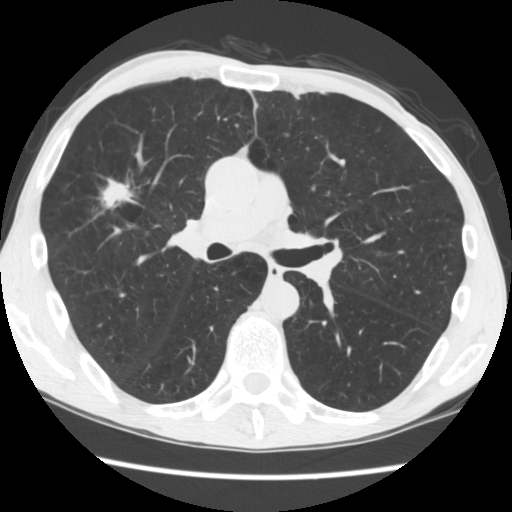
One axial slice (102 of 181, counting up from the lowest) of a chest CT acquired at 120 kVp with the STANDARD kernel; the image is 330 mm wide and the slice is 2.50 mm thick.
Pulmonary nodule at left=92, top=169, right=143, bottom=213 (box = the union of the readers' outlines on this slice), outlined by all four readers; longest diameter on this slice 27.8 mm on average over the four outlines (20.6–35.2 mm). The readers' prevailing ratings and who disagreed, for the whole nodule: most readers (three of four) put texture at 4/5, others 5/5 (solid) (one); margin 3/5 by two of four readers; the rest gave 2/5 (one), 4/5 (one); sphericity split among the readers: 2/5 (one), 3/5 (ovoid) (one), 4/5 (one), 5/5 (round) (one); calcification absent from all four readers; internal structure soft tissue, all four readers agreeing; subtlety 5/5, all four readers agreeing; malignancy likelihood 5/5, all four readers agreeing. Scale key (1–5): texture non-solid→solid, margin indistinct→circumscribed, sphericity linear→round, subtlety extremely subtle→obvious, malignancy likelihood highly unlikely→highly suspicious of cancer. Box edges are in pixels from the top-left corner of the image.